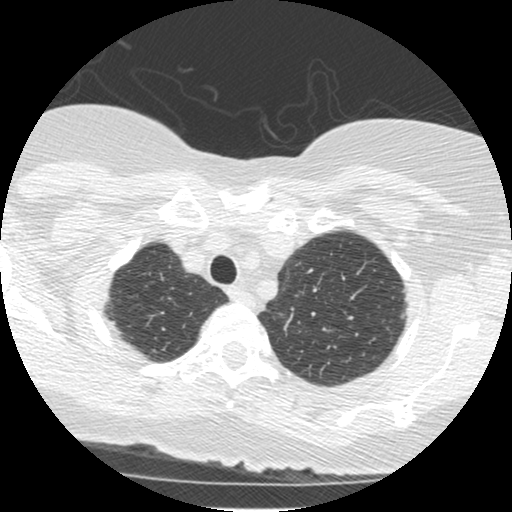
One axial slice (308 of 372, counting up from the lowest) of a chest CT acquired at 120 kVp with the STANDARD kernel; the image is 300 mm wide and the slice is 1.25 mm thick.
Pulmonary nodule at left=400, top=312, right=405, bottom=319 (box = that reader's outline on this slice), outlined by one of the four readers; longest diameter on this slice 4.7 mm. Ratings by that reader, for the whole nodule: texture 5/5 (solid); margin 4/5; sphericity 3/5 (ovoid); calcification absent; internal structure soft tissue; subtlety 5/5; malignancy likelihood 3/5. Scale key (1–5): texture non-solid→solid, margin indistinct→circumscribed, sphericity linear→round, subtlety extremely subtle→obvious, malignancy likelihood highly unlikely→highly suspicious of cancer. Box edges are in pixels from the top-left corner of the image.